One axial slice (78 of 109, counting up from the lowest) of a chest CT acquired at 120 kVp with the LUNG kernel; the image is 400 mm wide and the slice is 2.50 mm thick.
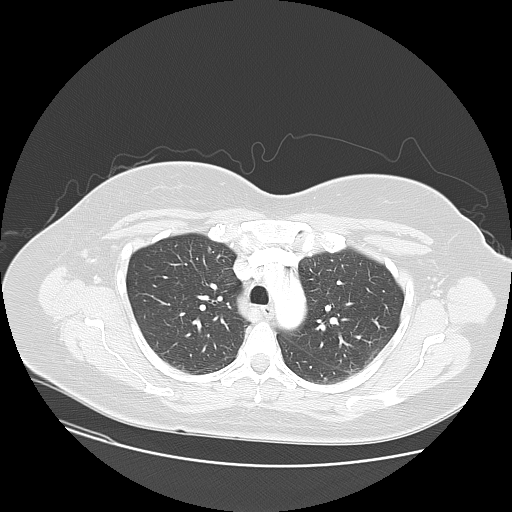
Pulmonary nodule, outlined by all four readers. Box on this slice left=207, top=246, right=211, bottom=253, the union of the readers' outlines on this slice; longest diameter on this slice 5.0 mm on average over the four outlines (4.6–5.9 mm). The readers' prevailing ratings and who disagreed, for the whole nodule: texture 5/5 (solid) from all four readers; most readers (three of four) put margin at 5/5 (circumscribed), others 3/5 (one); sphericity 4/5 by two of four readers; the rest gave 3/5 (ovoid) (one), 5/5 (round) (one); calcification absent from all four readers; internal structure soft tissue from all four readers; subtlety 3/5 by three of four readers; the rest gave 4/5 (one); malignancy likelihood 2/5 by two of four readers; the rest gave 1/5 (one), 3/5 (one). Scale key (1–5): texture non-solid→solid, margin indistinct→circumscribed, sphericity linear→round, subtlety extremely subtle→obvious, malignancy likelihood highly unlikely→highly suspicious of cancer. Box edges are in pixels from the top-left corner of the image.